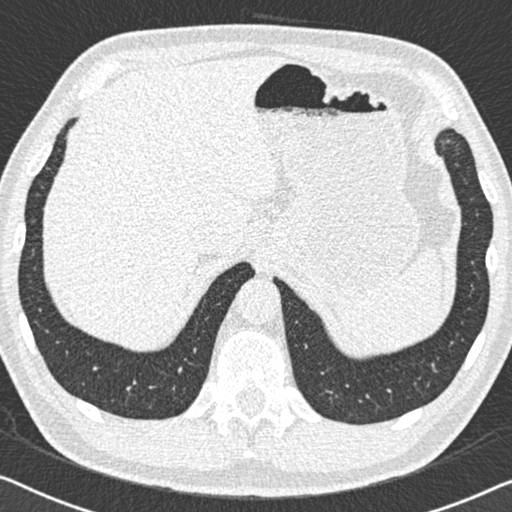
Axial chest CT slice 134 of 558 (counted from the lowest slice); tube voltage 120 kVp, convolution kernel B30f; slices 0.75 mm thick, image width 332 mm.
Pulmonary nodule at left=45, top=167, right=50, bottom=170 (box = the one reader's outline on this slice), outlined by two of the four readers, one of them on this slice; longest diameter on this slice 3.8 mm. Ratings across the readers, for the whole nodule: texture from 4/5 to 5/5 (solid) across the two readers; margin 4/5, both readers agreeing; sphericity from 2/5 to 3/5 (ovoid) across the two readers; calcification absent, both readers agreeing; internal structure soft tissue, both readers agreeing; subtlety from 2/5 to 5/5 across the two readers; malignancy likelihood from 2/5 to 3/5 across the two readers. Scale key (1–5): texture non-solid→solid, margin indistinct→circumscribed, sphericity linear→round, subtlety extremely subtle→obvious, malignancy likelihood highly unlikely→highly suspicious of cancer. Box edges are in pixels from the top-left corner of the image.